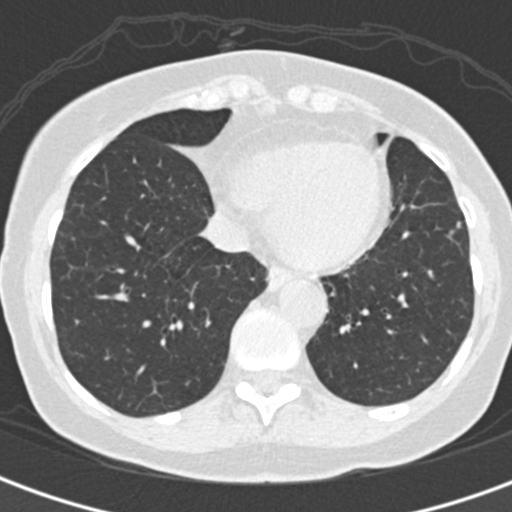
Slice 66/193 of a chest CT, counting up from the lowest; image width 280 mm, slice thickness 2.00 mm. Two pulmonary nodules are outlined on this slice; from the image's left to its right: (1) Pulmonary nodule, outlined by all four readers, two of them on this slice. Box on this slice left=449, top=230, right=454, bottom=235, the union of the readers' outlines on this slice; median longest diameter on this slice 3.0 mm (readers' outlines 2.7–3.2 mm). Ratings, median across the readers with their spread, for the whole nodule: median texture 5/5 (solid) (readers ranged 4/5 to 5/5 (solid)); median margin 5/5 (circumscribed) (readers ranged 4/5 to 5/5 (circumscribed)); median sphericity 4.5/5 (readers ranged 4/5 to 5/5 (round)); calcification absent from all four readers; internal structure soft tissue, all four readers agreeing; median subtlety 3/5 (readers ranged 3–4); malignancy likelihood 2.5/5 at the median of four readers, spread 2–3. (2) Pulmonary nodule outlined by two of the four readers; box left=455, top=221, right=462, bottom=229 (the union of the readers' outlines on this slice); median longest diameter on this slice 4.8 mm (readers' outlines 4.7–4.9 mm). Median ratings and the readers' spread, for the whole nodule: median texture 3.5/5 (readers ranged 2/5 to 5/5 (solid)); margin 4.5/5 at the median of two readers, spread 4/5 to 5/5 (circumscribed); sphericity 3/5 (ovoid) at the median of two readers, spread 2/5 to 4/5; calcification absent from both readers; internal structure soft tissue, both readers agreeing; median subtlety 2.5/5 (readers ranged 1–4); malignancy likelihood 3/5 from both readers. Scale key (1–5): texture non-solid→solid, margin indistinct→circumscribed, sphericity linear→round, subtlety extremely subtle→obvious, malignancy likelihood highly unlikely→highly suspicious of cancer. Box edges are in pixels from the top-left corner of the image.
Tube voltage 120 kVp; convolution kernel B30f.